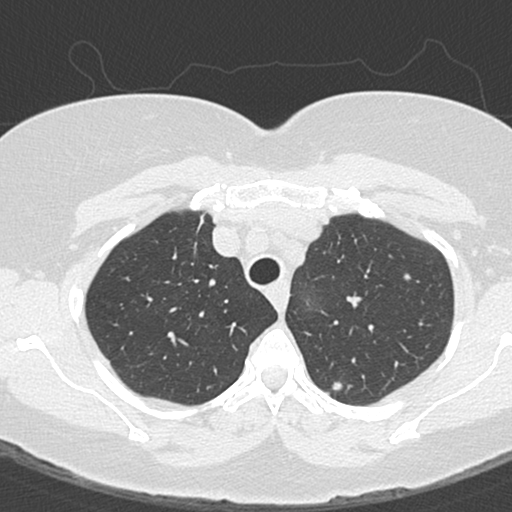
Axial chest CT slice 269 of 327 (counted from the lowest slice); 1.00 mm thick, image width 280 mm. Two pulmonary nodules are outlined on this slice; from the image's left to its right: (1) Pulmonary nodule outlined by three of the four readers; box left=331, top=381, right=343, bottom=391 (the union of the readers' outlines on this slice); the three outlines give a longest diameter on this slice between 5.9 and 7.0 mm. Ratings across the readers, for the whole nodule: texture 5/5 (solid) from all three readers; margin from 4/5 to 5/5 (circumscribed) across the three readers; sphericity from 3/5 (ovoid) to 5/5 (round) across the three readers; calcification absent from all three readers; internal structure soft tissue, all three readers agreeing; subtlety from 3/5 to 4/5 across the three readers; malignancy likelihood 2–4/5 (the readers disagree). (2) Pulmonary nodule at left=404, top=274, right=411, bottom=280 (box = that reader's outline on this slice), outlined by one of the four readers; longest diameter on this slice 4.4 mm. Ratings by that reader, for the whole nodule: texture 5/5 (solid); margin 4/5; sphericity 5/5 (round); calcification absent; internal structure soft tissue; subtlety 2/5; malignancy likelihood 3/5. Scale key (1–5): texture non-solid→solid, margin indistinct→circumscribed, sphericity linear→round, subtlety extremely subtle→obvious, malignancy likelihood highly unlikely→highly suspicious of cancer. Box edges are in pixels from the top-left corner of the image.
Scan settings: 120 kVp, B45f reconstruction kernel.